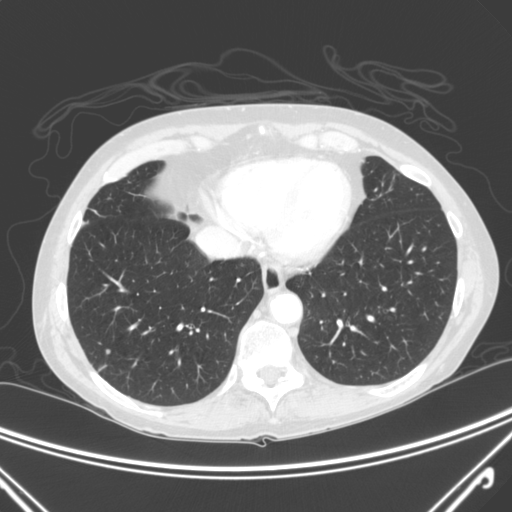
Axial chest CT slice 83 of 300 (counted from the lowest slice); tube voltage 120 kVp, convolution kernel C; slices 2.00 mm thick, image width 366 mm.
Pulmonary nodule, outlined by three of the four readers. Box on this slice left=105, top=348, right=111, bottom=355, the union of the readers' outlines on this slice; longest diameter on this slice 4.8 mm on average over the three outlines (4.6–5.2 mm). Ratings, by the readers' most common answer with dissent counted, for the whole nodule: texture 5/5 (solid) from all three readers; most readers (two of three) put margin at 4/5, others 5/5 (circumscribed) (one); most readers (two of three) put sphericity at 4/5, others 5/5 (round) (one); calcification absent, all three readers agreeing; internal structure soft tissue from all three readers; most readers (two of three) put subtlety at 4/5, others 5/5 (one); most readers (two of three) put malignancy likelihood at 3/5, others 2/5 (one). Scale key (1–5): texture non-solid→solid, margin indistinct→circumscribed, sphericity linear→round, subtlety extremely subtle→obvious, malignancy likelihood highly unlikely→highly suspicious of cancer. Box edges are in pixels from the top-left corner of the image.